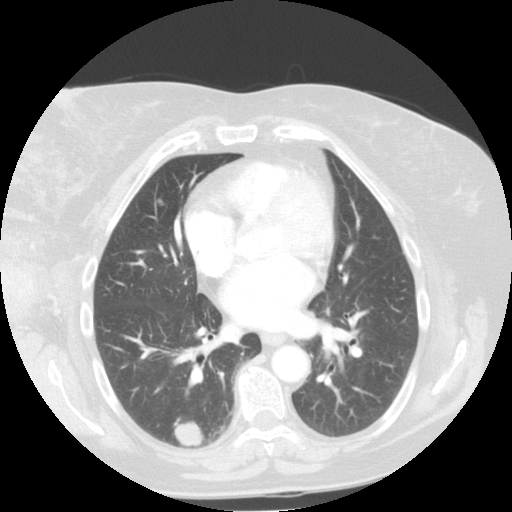
Axial chest CT slice 62 of 113 (counted from the lowest slice); tube voltage 120 kVp, convolution kernel STANDARD; slices 2.50 mm thick, image width 360 mm.
Two pulmonary nodules are outlined on this slice; from the image's left to its right: (1) Pulmonary nodule outlined by all four readers; box left=157, top=198, right=165, bottom=206 (the union of the readers' outlines on this slice); the four outlines give a longest diameter on this slice between 3.5 and 7.0 mm. The readers' ratings, as ranges where they differ, for the whole nodule: texture 5/5 (solid), all four readers agreeing; margin from 4/5 to 5/5 (circumscribed) across the four readers; sphericity from 3/5 (ovoid) to 5/5 (round) across the four readers; calcification absent from all four readers; internal structure soft tissue, all four readers agreeing; subtlety rated between 3 and 4 out of 5 by the four readers; malignancy likelihood from 2/5 to 3/5 across the four readers. (2) Pulmonary nodule, outlined by all four readers. Box on this slice left=174, top=421, right=203, bottom=447, the union of the readers' outlines on this slice; median longest diameter on this slice 21.1 mm (readers' outlines 19.5–23.3 mm). Median ratings and the readers' spread, for the whole nodule: texture 5/5 (solid), all four readers agreeing; margin 4/5 at the median of four readers, spread 4/5 to 5/5 (circumscribed); sphericity 4.5/5 at the median of four readers, spread 3/5 (ovoid) to 5/5 (round); calcification absent, all four readers agreeing; internal structure soft tissue, all four readers agreeing; subtlety 5/5, all four readers agreeing; median malignancy likelihood 4/5 (readers ranged 2–5). Scale key (1–5): texture non-solid→solid, margin indistinct→circumscribed, sphericity linear→round, subtlety extremely subtle→obvious, malignancy likelihood highly unlikely→highly suspicious of cancer. Box edges are in pixels from the top-left corner of the image.